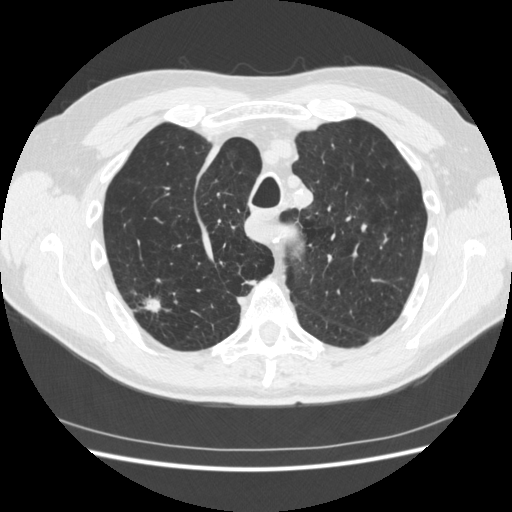
One axial slice (354 of 481, counting up from the lowest) of a chest CT acquired at 120 kVp with the STANDARD kernel; the image is 360 mm wide and the slice is 1.25 mm thick.
Two pulmonary nodules are outlined on this slice; from the image's left to its right: (1) Pulmonary nodule outlined by all four readers; box left=129, top=288, right=172, bottom=326 (the union of the readers' outlines on this slice); the four outlines give a longest diameter on this slice between 13.5 and 34.3 mm. Ratings across the readers, for the whole nodule: texture from 4/5 to 5/5 (solid) across the four readers; margin from 1/5 (indistinct) to 4/5 across the four readers; sphericity from 2/5 to 5/5 (round) across the four readers; calcification absent from all four readers; internal structure soft tissue, all four readers agreeing; subtlety 5/5 from all four readers; malignancy likelihood from 4/5 to 5/5 across the four readers. (2) Pulmonary nodule outlined by three of the four readers, two of them on this slice; box left=242, top=279, right=257, bottom=286 (the union of the readers' outlines on this slice); median longest diameter on this slice 8.5 mm (readers' outlines 6.0–10.9 mm). Ratings, median across the readers with their spread, for the whole nodule: texture 5/5 (solid), all three readers agreeing; margin 4/5 at the median of three readers, spread 1/5 (indistinct) to 4/5; sphericity 3/5 (ovoid) at the median of three readers, spread 2/5 to 3/5 (ovoid); calcification absent from all three readers; internal structure soft tissue, all three readers agreeing; median subtlety 5/5 (readers ranged 4–5); malignancy likelihood 5/5 at the median of three readers, spread 3–5. Scale key (1–5): texture non-solid→solid, margin indistinct→circumscribed, sphericity linear→round, subtlety extremely subtle→obvious, malignancy likelihood highly unlikely→highly suspicious of cancer. Box edges are in pixels from the top-left corner of the image.